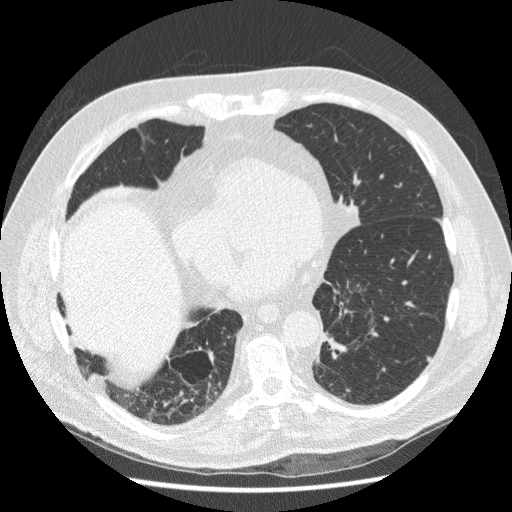
Chest CT, axial plane, 120 kVp, kernel STANDARD. Slice 74/216 from the bottom of the scan; thickness 1.25 mm; image width 360 mm.
Pulmonary nodule at left=426, top=356, right=431, bottom=362 (box = the union of the readers' outlines on this slice), outlined by two of the four readers; median longest diameter on this slice 4.5 mm (readers' outlines 4.4–4.5 mm). Median ratings and the readers' spread, for the whole nodule: texture 5/5 (solid), both readers agreeing; margin 4/5 at the median of two readers, spread 3/5 to 5/5 (circumscribed); median sphericity 4/5 (readers ranged 3/5 (ovoid) to 5/5 (round)); calcification absent from both readers; internal structure soft tissue from both readers; median subtlety 3.5/5 (readers ranged 3–4); malignancy likelihood 2/5, both readers agreeing. Scale key (1–5): texture non-solid→solid, margin indistinct→circumscribed, sphericity linear→round, subtlety extremely subtle→obvious, malignancy likelihood highly unlikely→highly suspicious of cancer. Box edges are in pixels from the top-left corner of the image.